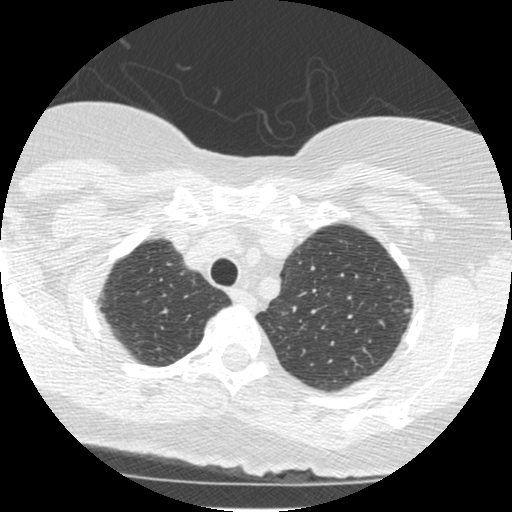
Slice 303/372 of a chest CT, counting up from the lowest; image width 300 mm, slice thickness 1.25 mm. Pulmonary nodule at left=404, top=309, right=412, bottom=313 (box = that reader's outline on this slice), outlined by one of the four readers; longest diameter on this slice 5.2 mm. That reader's ratings, for the whole nodule: texture 5/5 (solid); margin 4/5; sphericity 3/5 (ovoid); calcification absent; internal structure soft tissue; subtlety 5/5; malignancy likelihood 3/5. Scale key (1–5): texture non-solid→solid, margin indistinct→circumscribed, sphericity linear→round, subtlety extremely subtle→obvious, malignancy likelihood highly unlikely→highly suspicious of cancer. Box edges are in pixels from the top-left corner of the image.
Acquired at 120 kVp and reconstructed with the STANDARD kernel.